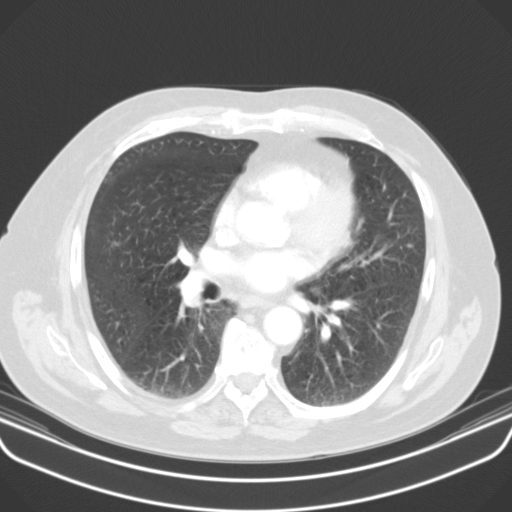
Axial chest CT slice 58 of 107 (counted from the lowest slice); 3.00 mm thick, image width 380 mm. Pulmonary nodule, outlined by all four readers, three of them on this slice. Box on this slice left=309, top=285, right=322, bottom=296, the union of the readers' outlines on this slice; longest diameter on this slice 8.9 mm on average over the three outlines (8.7–9.2 mm). The readers' prevailing ratings and who disagreed, for the whole nodule: texture 5/5 (solid), all four readers agreeing; margin split among the readers: 4/5 (two), 5/5 (circumscribed) (two); sphericity 5/5 (round) by two of four readers; the rest gave 3/5 (ovoid) (one), 4/5 (one); calcification absent from all four readers; internal structure soft tissue, all four readers agreeing; subtlety split among the readers: 3/5 (two), 5/5 (two); malignancy likelihood 5/5 by two of four readers; the rest gave 2/5 (one), 3/5 (one). Scale key (1–5): texture non-solid→solid, margin indistinct→circumscribed, sphericity linear→round, subtlety extremely subtle→obvious, malignancy likelihood highly unlikely→highly suspicious of cancer. Box edges are in pixels from the top-left corner of the image.
Acquired at 130 kVp and reconstructed with the B31s kernel.